Axial chest CT slice 110 of 280 (counted from the lowest slice); tube voltage 120 kVp, convolution kernel D; slices 2.00 mm thick, image width 314 mm.
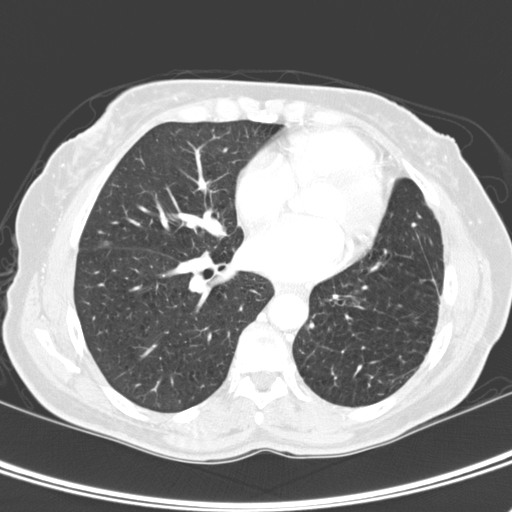
The readers outlined no nodule of 3 mm or more on this slice.